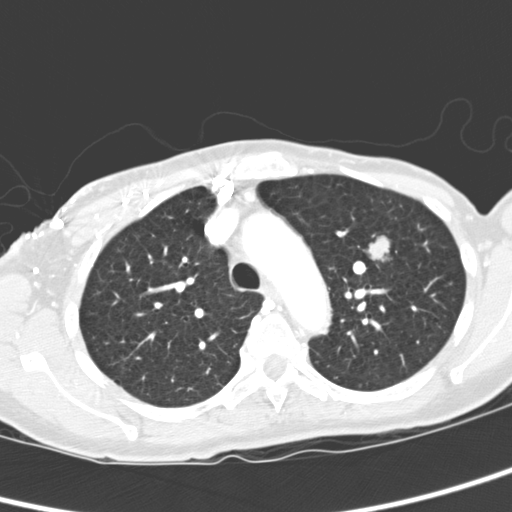
Chest CT, axial plane, 120 kVp, kernel D. Slice 237/321 from the bottom of the scan; thickness 2.00 mm; image width 285 mm.
Pulmonary nodule at left=366, top=235, right=393, bottom=262 (box = the union of the readers' outlines on this slice), outlined by all four readers; longest diameter on this slice 14.4–17.5 mm across the four outlines. The readers' ratings, as ranges where they differ, for the whole nodule: texture 5/5 (solid), all four readers agreeing; margin 5/5 (circumscribed) from all four readers; sphericity from 4/5 to 5/5 (round) across the four readers; calcification absent, all four readers agreeing; internal structure soft tissue from all four readers; subtlety 5/5 from all four readers; malignancy likelihood rated between 2 and 5 out of 5 by the four readers. Scale key (1–5): texture non-solid→solid, margin indistinct→circumscribed, sphericity linear→round, subtlety extremely subtle→obvious, malignancy likelihood highly unlikely→highly suspicious of cancer. Box edges are in pixels from the top-left corner of the image.